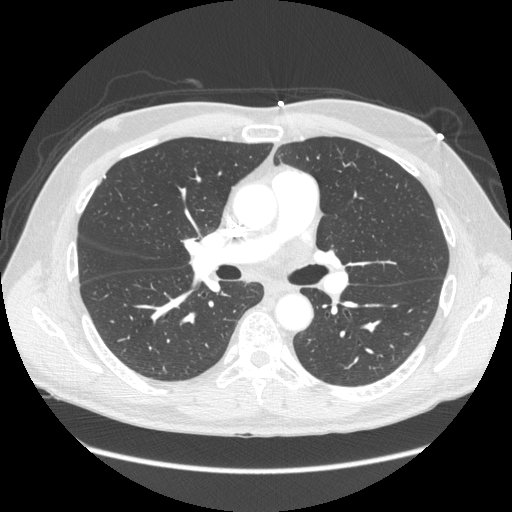
One axial slice (140 of 261, counting up from the lowest) of a chest CT acquired at 120 kVp with the STANDARD kernel; the image is 400 mm wide and the slice is 1.25 mm thick.
Pulmonary nodule at left=103, top=175, right=106, bottom=178 (box = that reader's outline on this slice), outlined by one of the four readers; longest diameter on this slice 3.3 mm. That reader's ratings, for the whole nodule: texture 5/5 (solid); margin 5/5 (circumscribed); sphericity 2/5; calcification solid calcification; internal structure soft tissue; subtlety 3/5; malignancy likelihood 1/5. Scale key (1–5): texture non-solid→solid, margin indistinct→circumscribed, sphericity linear→round, subtlety extremely subtle→obvious, malignancy likelihood highly unlikely→highly suspicious of cancer. Box edges are in pixels from the top-left corner of the image.